One axial slice (124 of 145, counting up from the lowest) of a chest CT acquired at 120 kVp with the LUNG kernel; the image is 400 mm wide and the slice is 2.50 mm thick.
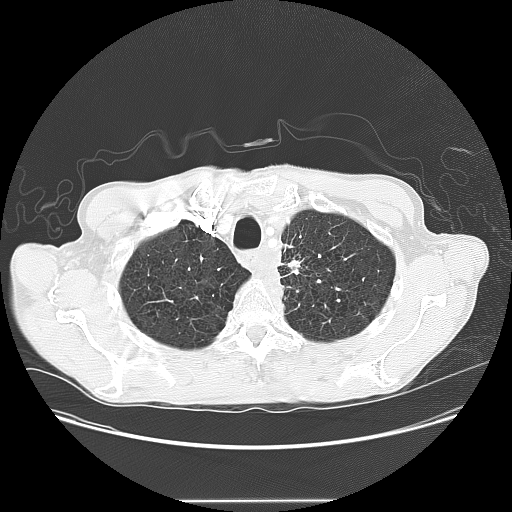
Pulmonary nodule, outlined by one of the four readers. Box on this slice left=289, top=260, right=300, bottom=269, that reader's outline on this slice; longest diameter on this slice 8.7 mm. Ratings by that reader, for the whole nodule: texture 5/5 (solid); margin 2/5; sphericity 5/5 (round); calcification absent; internal structure soft tissue; subtlety 4/5; malignancy likelihood 5/5. Scale key (1–5): texture non-solid→solid, margin indistinct→circumscribed, sphericity linear→round, subtlety extremely subtle→obvious, malignancy likelihood highly unlikely→highly suspicious of cancer. Box edges are in pixels from the top-left corner of the image.